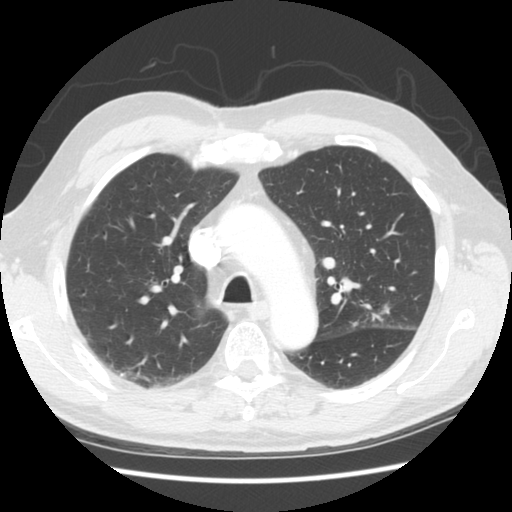
One axial slice (179 of 258, counting up from the lowest) of a chest CT acquired at 120 kVp with the STANDARD kernel; the image is 340 mm wide and the slice is 2.50 mm thick.
Two pulmonary nodules are outlined on this slice; from the image's left to its right: (1) Pulmonary nodule outlined by three of the four readers; box left=351, top=321, right=359, bottom=327 (the union of the readers' outlines on this slice); longest diameter on this slice 4.1 mm on average over the three outlines (2.8–5.5 mm). Ratings, by the readers' most common answer with dissent counted, for the whole nodule: texture 5/5 (solid), all three readers agreeing; most readers (two of three) put margin at 3/5, others 4/5 (one); sphericity 2/5 by two of three readers; the rest gave 3/5 (ovoid) (one); calcification absent from all three readers; internal structure soft tissue, all three readers agreeing; subtlety 2/5 by two of three readers; the rest gave 4/5 (one); malignancy likelihood split among the readers: 2/5 (one), 3/5 (one), 4/5 (one). (2) Pulmonary nodule at left=378, top=300, right=393, bottom=317 (box = the union of the readers' outlines on this slice), outlined by all four readers, two of them on this slice; longest diameter on this slice 10.8 mm on average over the two outlines (8.5–13.1 mm). The readers' prevailing ratings and who disagreed, for the whole nodule: texture 5/5 (solid) from all four readers; margin split among the readers: 3/5 (two), 4/5 (two); sphericity 3/5 (ovoid) by two of four readers; the rest gave 2/5 (one), 4/5 (one); calcification absent from all four readers; internal structure soft tissue, all four readers agreeing; subtlety 5/5 from all four readers; most readers (three of four) put malignancy likelihood at 5/5, others 3/5 (one). Scale key (1–5): texture non-solid→solid, margin indistinct→circumscribed, sphericity linear→round, subtlety extremely subtle→obvious, malignancy likelihood highly unlikely→highly suspicious of cancer. Box edges are in pixels from the top-left corner of the image.